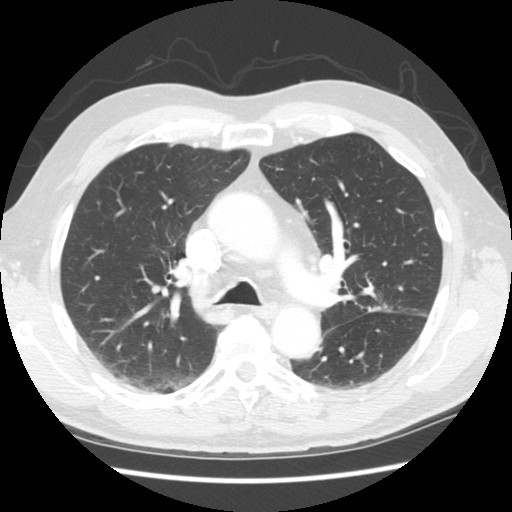
Axial slice 169 of 258 of a chest CT (slice 1 is the lowest), reconstructed with the STANDARD kernel at 120 kVp; 2.50 mm slice thickness and 340 mm image width.
Pulmonary nodule at left=369, top=302, right=393, bottom=312 (box = the union of the readers' outlines on this slice), outlined by all four readers, three of them on this slice; the three outlines give a longest diameter on this slice between 5.4 and 16.4 mm. The readers' ratings, as ranges where they differ, for the whole nodule: texture 5/5 (solid), all four readers agreeing; margin from 3/5 to 4/5 across the four readers; sphericity from 2/5 to 4/5 across the four readers; calcification absent, all four readers agreeing; internal structure soft tissue, all four readers agreeing; subtlety 5/5, all four readers agreeing; malignancy likelihood from 3/5 to 5/5 across the four readers. Scale key (1–5): texture non-solid→solid, margin indistinct→circumscribed, sphericity linear→round, subtlety extremely subtle→obvious, malignancy likelihood highly unlikely→highly suspicious of cancer. Box edges are in pixels from the top-left corner of the image.